Axial slice 126 of 179 of a chest CT (slice 1 is the lowest), reconstructed with the STANDARD kernel at 120 kVp; 2.50 mm slice thickness and 350 mm image width.
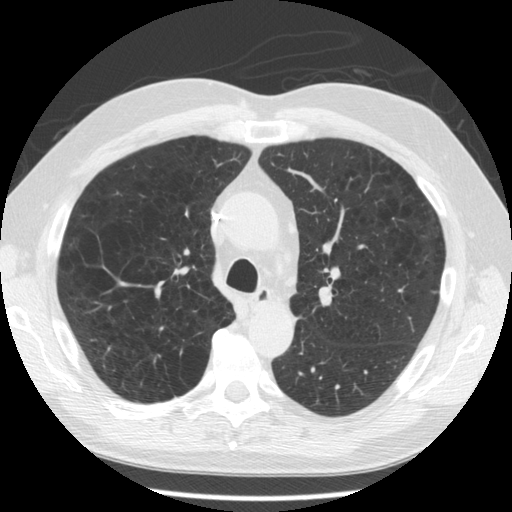
Pulmonary nodule outlined by one of the four readers; box left=430, top=290, right=437, bottom=294 (that reader's outline on this slice); longest diameter on this slice 5.5 mm. That reader's ratings, for the whole nodule: texture 5/5 (solid); margin 5/5 (circumscribed); sphericity 2/5; calcification absent; internal structure soft tissue; subtlety 5/5; malignancy likelihood 3/5. Scale key (1–5): texture non-solid→solid, margin indistinct→circumscribed, sphericity linear→round, subtlety extremely subtle→obvious, malignancy likelihood highly unlikely→highly suspicious of cancer. Box edges are in pixels from the top-left corner of the image.